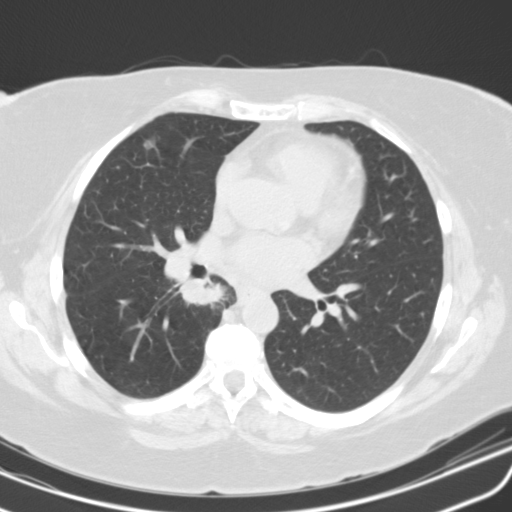
One axial slice (69 of 115, counting up from the lowest) of a chest CT acquired at 130 kVp with the B31s kernel; the image is 334 mm wide and the slice is 3.00 mm thick.
Pulmonary nodule, outlined by three of the four readers. Box on this slice left=181, top=281, right=227, bottom=307, the union of the readers' outlines on this slice; the three outlines give a longest diameter on this slice between 23.1 and 30.3 mm. The readers' ratings, as ranges where they differ, for the whole nodule: texture from 4/5 to 5/5 (solid) across the three readers; margin from 2/5 to 4/5 across the three readers; sphericity from 2/5 to 5/5 (round) across the three readers; calcification absent from all three readers; internal structure soft tissue from all three readers; subtlety from 4/5 to 5/5 across the three readers; malignancy likelihood 4/5, all three readers agreeing. Scale key (1–5): texture non-solid→solid, margin indistinct→circumscribed, sphericity linear→round, subtlety extremely subtle→obvious, malignancy likelihood highly unlikely→highly suspicious of cancer. Box edges are in pixels from the top-left corner of the image.